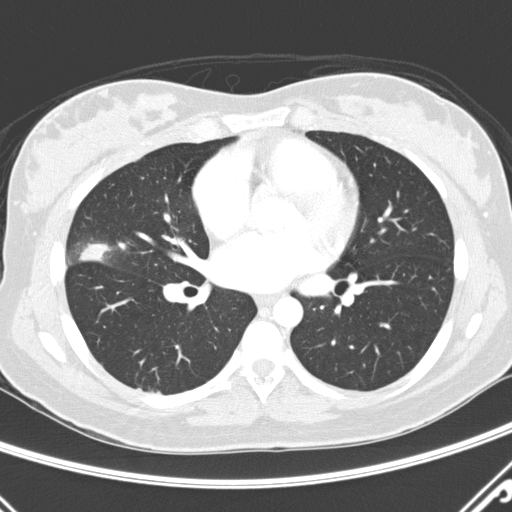
Axial chest CT slice 142 of 290 (counted from the lowest slice); 2.00 mm thick, image width 332 mm. Pulmonary nodule, outlined by all four readers. Box on this slice left=78, top=243, right=112, bottom=262, the union of the readers' outlines on this slice; median longest diameter on this slice 21.9 mm (readers' outlines 19.3–22.3 mm). Median ratings and the readers' spread, for the whole nodule: median texture 4/5 (readers ranged 3/5 (part-solid) to 5/5 (solid)); margin 1.5/5 at the median of four readers, spread 1/5 (indistinct) to 3/5; sphericity 3/5 (ovoid) at the median of four readers, spread 2/5 to 4/5; calcification absent, all four readers agreeing; internal structure soft tissue from all four readers; subtlety 5/5 from all four readers; malignancy likelihood 4/5 at the median of four readers, spread 3–5. Scale key (1–5): texture non-solid→solid, margin indistinct→circumscribed, sphericity linear→round, subtlety extremely subtle→obvious, malignancy likelihood highly unlikely→highly suspicious of cancer. Box edges are in pixels from the top-left corner of the image.
Scan settings: 120 kVp, D reconstruction kernel.